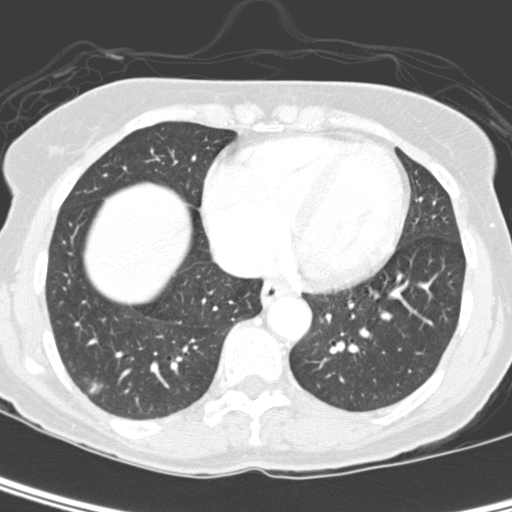
Axial slice 179 of 350 of a chest CT (slice 1 is the lowest), reconstructed with the D kernel at 120 kVp; 2.00 mm slice thickness and 278 mm image width.
Pulmonary nodule, outlined by two of the four readers. Box on this slice left=88, top=381, right=102, bottom=395, the union of the readers' outlines on this slice; longest diameter on this slice 8.4 mm on average over the two outlines (8.0–8.8 mm). Ratings, by the readers' most common answer with dissent counted, for the whole nodule: texture split among the readers: 1/5 (non-solid) (one), 3/5 (part-solid) (one); margin split among the readers: 1/5 (indistinct) (one), 2/5 (one); sphericity 3/5 (ovoid) from both readers; calcification absent, both readers agreeing; internal structure soft tissue, both readers agreeing; subtlety 2/5, both readers agreeing; malignancy likelihood 3/5, both readers agreeing. Scale key (1–5): texture non-solid→solid, margin indistinct→circumscribed, sphericity linear→round, subtlety extremely subtle→obvious, malignancy likelihood highly unlikely→highly suspicious of cancer. Box edges are in pixels from the top-left corner of the image.